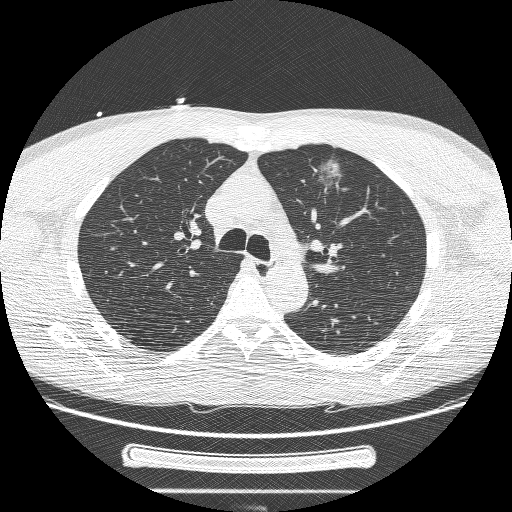
Slice 165/244 of a chest CT, counting up from the lowest; image width 373 mm, slice thickness 1.25 mm. Pulmonary nodule outlined by three of the four readers, two of them on this slice; box left=314, top=157, right=344, bottom=196 (the union of the readers' outlines on this slice); the two outlines give a longest diameter on this slice between 19.6 and 28.9 mm. The readers' ratings, as ranges where they differ, for the whole nodule: texture from 3/5 (part-solid) to 5/5 (solid) across the three readers; margin from 1/5 (indistinct) to 3/5 across the three readers; sphericity from 2/5 to 4/5 across the three readers; calcification absent from all three readers; internal structure soft tissue, all three readers agreeing; subtlety 5/5 from all three readers; malignancy likelihood rated between 3 and 5 out of 5 by the three readers. Scale key (1–5): texture non-solid→solid, margin indistinct→circumscribed, sphericity linear→round, subtlety extremely subtle→obvious, malignancy likelihood highly unlikely→highly suspicious of cancer. Box edges are in pixels from the top-left corner of the image.
Scan settings: 120 kVp, BONE reconstruction kernel.